Axial chest CT slice 77 of 103 (counted from the lowest slice); tube voltage 135 kVp, convolution kernel FC01; slices 3.00 mm thick, image width 378 mm.
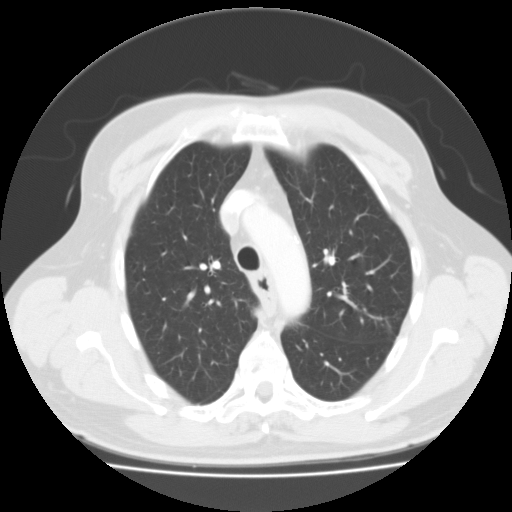
Pulmonary nodule, outlined by three of the four readers, one of them on this slice. Box on this slice left=387, top=324, right=392, bottom=331, the one reader's outline on this slice; longest diameter on this slice 5.6 mm. The readers' prevailing ratings and who disagreed, for the whole nodule: texture 5/5 (solid) from all three readers; margin split among the readers: 2/5 (one), 4/5 (one), 5/5 (circumscribed) (one); sphericity 5/5 (round) by two of three readers; the rest gave 4/5 (one); calcification split among the readers: central calcification (one), solid calcification (one), absent (one); internal structure soft tissue, all three readers agreeing; subtlety 5/5 from all three readers; malignancy likelihood 1/5 by two of three readers; the rest gave 5/5 (one). Scale key (1–5): texture non-solid→solid, margin indistinct→circumscribed, sphericity linear→round, subtlety extremely subtle→obvious, malignancy likelihood highly unlikely→highly suspicious of cancer. Box edges are in pixels from the top-left corner of the image.